One axial slice (94 of 117, counting up from the lowest) of a chest CT acquired at 130 kVp with the B31s kernel; the image is 290 mm wide and the slice is 3.00 mm thick.
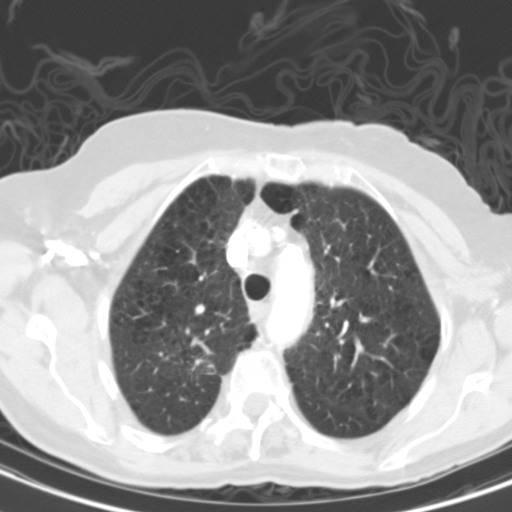
Pulmonary nodule, outlined by all four readers, three of them on this slice. Box on this slice left=194, top=360, right=202, bottom=367, the union of the readers' outlines on this slice; the three outlines give a longest diameter on this slice between 4.4 and 4.9 mm. Ratings across the readers, for the whole nodule: texture 5/5 (solid) from all four readers; margin from 1/5 (indistinct) to 4/5 across the four readers; sphericity from 3/5 (ovoid) to 5/5 (round) across the four readers; calcification absent from all four readers; internal structure soft tissue, all four readers agreeing; subtlety 5/5, all four readers agreeing; malignancy likelihood 5/5 from all four readers. Scale key (1–5): texture non-solid→solid, margin indistinct→circumscribed, sphericity linear→round, subtlety extremely subtle→obvious, malignancy likelihood highly unlikely→highly suspicious of cancer. Box edges are in pixels from the top-left corner of the image.